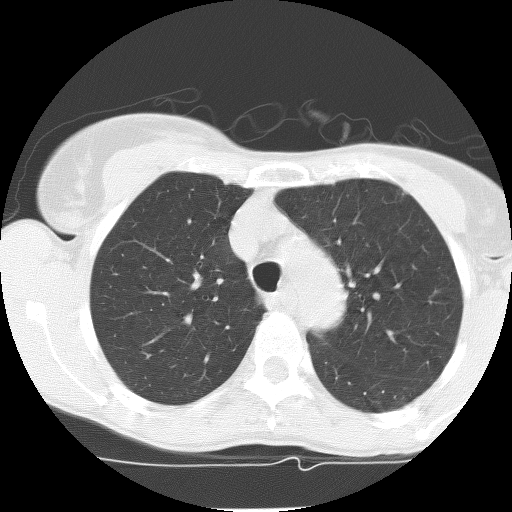
Axial chest CT slice 97 of 127 (counted from the lowest slice); 2.50 mm thick, image width 268 mm. No nodule 3 mm or larger was outlined here by any reader.
Scan settings: 140 kVp, BONE reconstruction kernel.